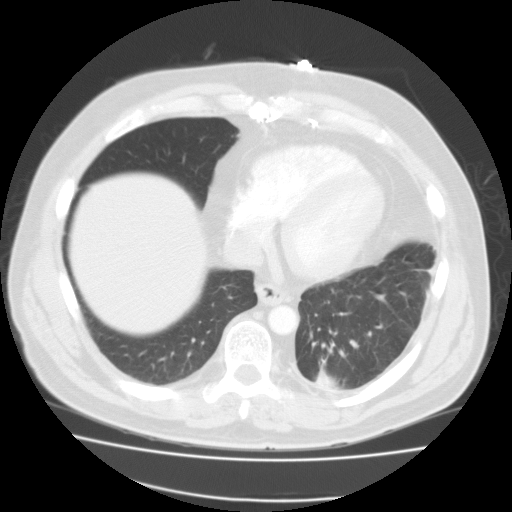
This is axial slice 46 of 115 (slice 1 is the lowest) of a chest CT; the image is 400 mm wide and the slice is 3.00 mm thick. Pulmonary nodule at left=316, top=369, right=340, bottom=390 (box = the union of the readers' outlines on this slice), outlined by all four readers; longest diameter on this slice 16.7–21.3 mm across the four outlines. Ratings across the readers, for the whole nodule: texture from 4/5 to 5/5 (solid) across the four readers; margin from 2/5 to 4/5 across the four readers; sphericity from 2/5 to 4/5 across the four readers; calcification split among the readers: non-central calcification (two), absent (two); internal structure soft tissue, all four readers agreeing; subtlety 5/5 from all four readers; malignancy likelihood from 2/5 to 5/5 across the four readers. Scale key (1–5): texture non-solid→solid, margin indistinct→circumscribed, sphericity linear→round, subtlety extremely subtle→obvious, malignancy likelihood highly unlikely→highly suspicious of cancer. Box edges are in pixels from the top-left corner of the image.
Tube voltage 135 kVp; convolution kernel FC01.